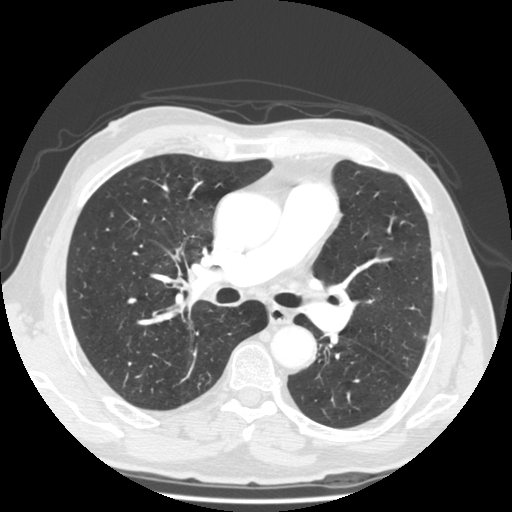
Axial chest CT slice 308 of 501 (counted from the lowest slice); tube voltage 140 kVp, convolution kernel STANDARD; slices 1.25 mm thick, image width 360 mm.
The readers outlined no nodule of 3 mm or more on this slice.